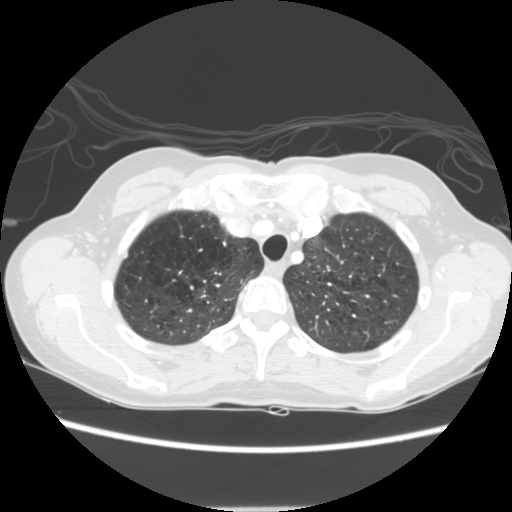
Axial chest CT slice 121 of 144 (counted from the lowest slice); tube voltage 120 kVp, convolution kernel STANDARD; slices 2.50 mm thick, image width 340 mm.
Pulmonary nodule, outlined by two of the four readers. Box on this slice left=124, top=252, right=128, bottom=258, the union of the readers' outlines on this slice; longest diameter on this slice 3.7 mm on average over the two outlines (3.6–3.9 mm). Ratings, by the readers' most common answer with dissent counted, for the whole nodule: texture 5/5 (solid), both readers agreeing; margin split among the readers: 4/5 (one), 5/5 (circumscribed) (one); sphericity split among the readers: 1/5 (linear) (one), 3/5 (ovoid) (one); calcification absent from both readers; internal structure soft tissue, both readers agreeing; subtlety split among the readers: 2/5 (one), 5/5 (one); malignancy likelihood 2/5 from both readers. Scale key (1–5): texture non-solid→solid, margin indistinct→circumscribed, sphericity linear→round, subtlety extremely subtle→obvious, malignancy likelihood highly unlikely→highly suspicious of cancer. Box edges are in pixels from the top-left corner of the image.